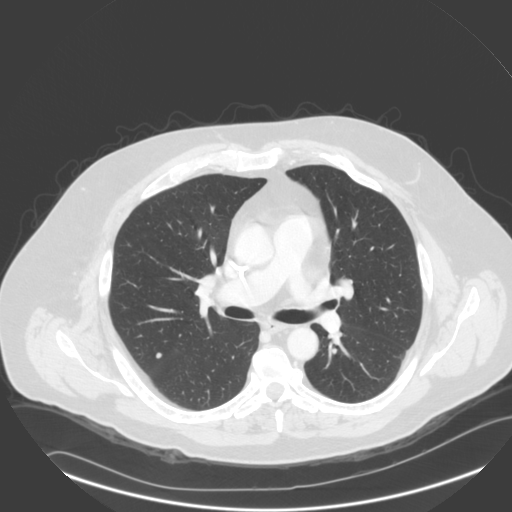
This is axial slice 188 of 305 (slice 1 is the lowest) of a chest CT; the image is 427 mm wide and the slice is 2.00 mm thick. Pulmonary nodule at left=155, top=352, right=163, bottom=359 (box = the union of the readers' outlines on this slice), outlined by all four readers; longest diameter on this slice 5.8 mm on average over the four outlines (4.7–7.2 mm). Ratings, by the readers' most common answer with dissent counted, for the whole nodule: texture 5/5 (solid), all four readers agreeing; margin 5/5 (circumscribed), all four readers agreeing; most readers (three of four) put sphericity at 4/5, others 5/5 (round) (one); calcification absent from all four readers; internal structure soft tissue, all four readers agreeing; subtlety 5/5 by three of four readers; the rest gave 4/5 (one); malignancy likelihood 3/5 by three of four readers; the rest gave 2/5 (one). Scale key (1–5): texture non-solid→solid, margin indistinct→circumscribed, sphericity linear→round, subtlety extremely subtle→obvious, malignancy likelihood highly unlikely→highly suspicious of cancer. Box edges are in pixels from the top-left corner of the image.
Scan settings: 140 kVp, B reconstruction kernel.